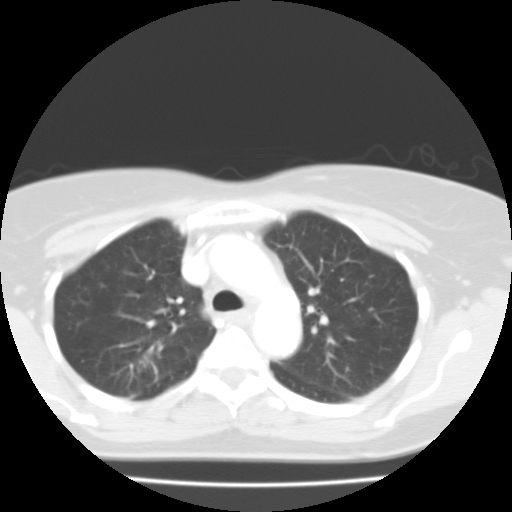
Axial slice 69 of 99 of a chest CT (slice 1 is the lowest), reconstructed with the FC01 kernel at 135 kVp; 3.00 mm slice thickness and 300 mm image width.
Pulmonary nodule, outlined by all four readers, three of them on this slice. Box on this slice left=138, top=342, right=161, bottom=370, the union of the readers' outlines on this slice; longest diameter on this slice 13.6 mm on average over the three outlines (8.1–20.4 mm). Ratings, by the readers' most common answer with dissent counted, for the whole nodule: texture 5/5 (solid), all four readers agreeing; most readers (three of four) put margin at 4/5, others 5/5 (circumscribed) (one); sphericity split among the readers: 4/5 (two), 5/5 (round) (two); calcification absent, all four readers agreeing; internal structure soft tissue, all four readers agreeing; subtlety 5/5 by three of four readers; the rest gave 3/5 (one); malignancy likelihood 5/5 by two of four readers; the rest gave 2/5 (one), 3/5 (one). Scale key (1–5): texture non-solid→solid, margin indistinct→circumscribed, sphericity linear→round, subtlety extremely subtle→obvious, malignancy likelihood highly unlikely→highly suspicious of cancer. Box edges are in pixels from the top-left corner of the image.